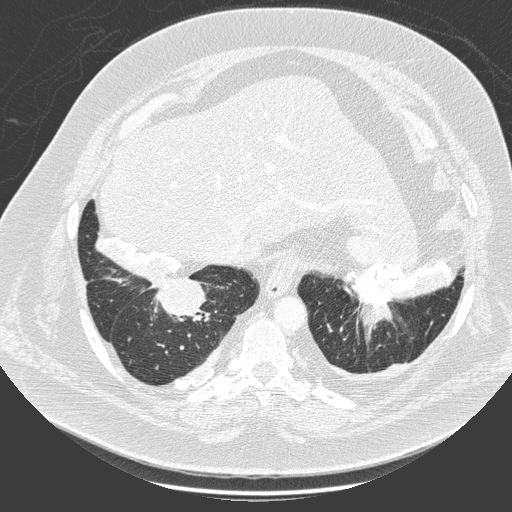
Slice 46/280 of a chest CT, counting up from the lowest; image width 410 mm, slice thickness 1.00 mm. Pulmonary nodule outlined by one of the four readers; box left=155, top=278, right=205, bottom=321 (that reader's outline on this slice); longest diameter on this slice 40.2 mm. Ratings by that reader, for the whole nodule: texture 5/5 (solid); margin 4/5; sphericity 5/5 (round); calcification non-central calcification; internal structure soft tissue; subtlety 5/5; malignancy likelihood 5/5. Scale key (1–5): texture non-solid→solid, margin indistinct→circumscribed, sphericity linear→round, subtlety extremely subtle→obvious, malignancy likelihood highly unlikely→highly suspicious of cancer. Box edges are in pixels from the top-left corner of the image.
Scan settings: 140 kVp, D reconstruction kernel.